One axial slice (128 of 465, counting up from the lowest) of a chest CT acquired at 120 kVp with the STANDARD kernel; the image is 300 mm wide and the slice is 1.25 mm thick.
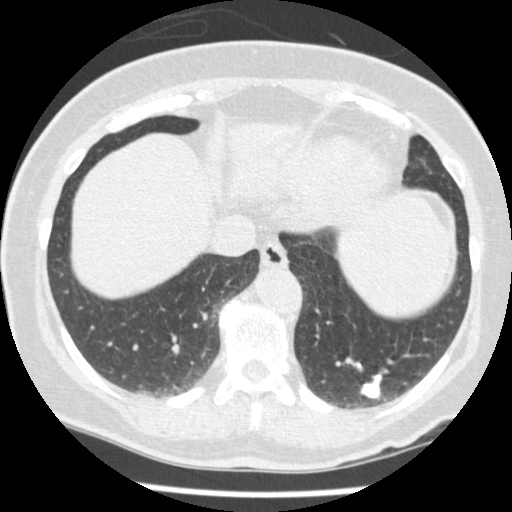
Pulmonary nodule outlined by all four readers; box left=360, top=373, right=382, bottom=401 (the union of the readers' outlines on this slice); the four outlines give a longest diameter on this slice between 10.9 and 17.1 mm. Ratings across the readers, for the whole nodule: texture 5/5 (solid), all four readers agreeing; margin from 3/5 to 5/5 (circumscribed) across the four readers; sphericity from 3/5 (ovoid) to 4/5 across the four readers; calcification: absent (two), solid calcification (one), central calcification (one); internal structure soft tissue from all four readers; subtlety 5/5 from all four readers; malignancy likelihood rated between 1 and 5 out of 5 by the four readers. Scale key (1–5): texture non-solid→solid, margin indistinct→circumscribed, sphericity linear→round, subtlety extremely subtle→obvious, malignancy likelihood highly unlikely→highly suspicious of cancer. Box edges are in pixels from the top-left corner of the image.